Axial slice 135 of 239 of a chest CT (slice 1 is the lowest), reconstructed with the BONE kernel at 120 kVp; 1.25 mm slice thickness and 407 mm image width.
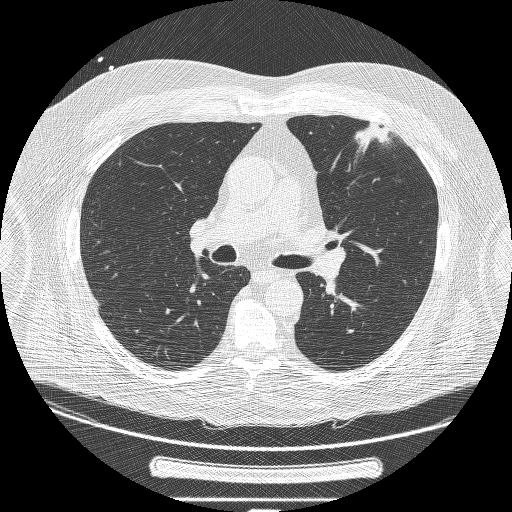
Pulmonary nodule, outlined by two of the four readers. Box on this slice left=355, top=122, right=393, bottom=153, the union of the readers' outlines on this slice; longest diameter on this slice 30.0 mm on average over the two outlines (28.7–31.2 mm). Ratings, by the readers' most common answer with dissent counted, for the whole nodule: texture split among the readers: 3/5 (part-solid) (one), 5/5 (solid) (one); margin split among the readers: 1/5 (indistinct) (one), 3/5 (one); sphericity split among the readers: 1/5 (linear) (one), 3/5 (ovoid) (one); calcification absent from both readers; internal structure soft tissue from both readers; subtlety 5/5 from both readers; malignancy likelihood 5/5 from both readers. Scale key (1–5): texture non-solid→solid, margin indistinct→circumscribed, sphericity linear→round, subtlety extremely subtle→obvious, malignancy likelihood highly unlikely→highly suspicious of cancer. Box edges are in pixels from the top-left corner of the image.